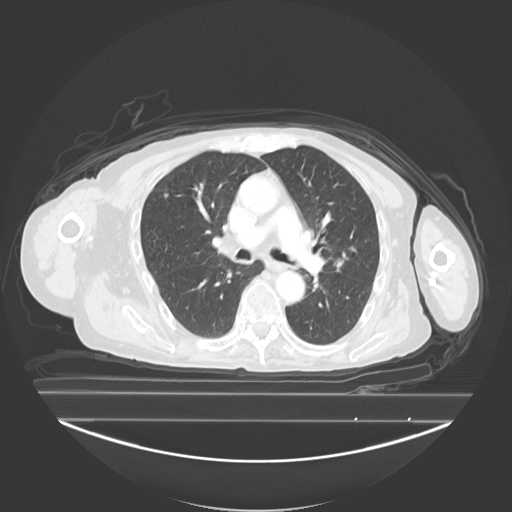
Axial chest CT slice 157 of 278 (counted from the lowest slice); 3.00 mm thick, image width 500 mm. Two pulmonary nodules are outlined on this slice; from the image's left to its right: (1) Pulmonary nodule, outlined by two of the four readers. Box on this slice left=163, top=193, right=169, bottom=198, the union of the readers' outlines on this slice; median longest diameter on this slice 6.4 mm (readers' outlines 5.7–7.0 mm). Ratings, median across the readers with their spread, for the whole nodule: texture 4/5 at the median of two readers, spread 3/5 (part-solid) to 5/5 (solid); median margin 3.5/5 (readers ranged 3/5 to 4/5); sphericity 4/5 from both readers; calcification absent from both readers; internal structure soft tissue, both readers agreeing; median subtlety 3.5/5 (readers ranged 3–4); median malignancy likelihood 2/5 (readers ranged 1–3). (2) Pulmonary nodule outlined by three of the four readers; box left=334, top=259, right=344, bottom=272 (the union of the readers' outlines on this slice); median longest diameter on this slice 9.7 mm (readers' outlines 9.0–14.1 mm). Ratings, median across the readers with their spread, for the whole nodule: texture 5/5 (solid) at the median of three readers, spread 4/5 to 5/5 (solid); margin 4/5 from all three readers; median sphericity 5/5 (round) (readers ranged 4/5 to 5/5 (round)); calcification absent from all three readers; internal structure soft tissue from all three readers; subtlety 4/5 at the median of three readers, spread 3–5; malignancy likelihood 3/5 at the median of three readers, spread 2–4. Scale key (1–5): texture non-solid→solid, margin indistinct→circumscribed, sphericity linear→round, subtlety extremely subtle→obvious, malignancy likelihood highly unlikely→highly suspicious of cancer. Box edges are in pixels from the top-left corner of the image.
Acquired at 130 kVp and reconstructed with the B40s kernel.